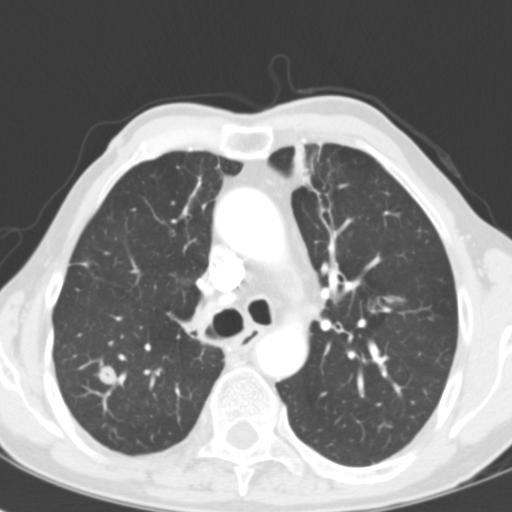
Slice 77/116 of a chest CT, counting up from the lowest; image width 280 mm, slice thickness 3.00 mm. Pulmonary nodule, outlined by all four readers. Box on this slice left=96, top=364, right=119, bottom=388, the union of the readers' outlines on this slice; the four outlines give a longest diameter on this slice between 11.1 and 14.4 mm. The readers' ratings, as ranges where they differ, for the whole nodule: texture 5/5 (solid) from all four readers; margin from 4/5 to 5/5 (circumscribed) across the four readers; sphericity from 4/5 to 5/5 (round) across the four readers; calcification absent from all four readers; internal structure: soft tissue (three), air (one); subtlety 5/5 from all four readers; malignancy likelihood 3–5/5 (the readers disagree). Scale key (1–5): texture non-solid→solid, margin indistinct→circumscribed, sphericity linear→round, subtlety extremely subtle→obvious, malignancy likelihood highly unlikely→highly suspicious of cancer. Box edges are in pixels from the top-left corner of the image.
Acquired at 120 kVp and reconstructed with the B31f kernel.